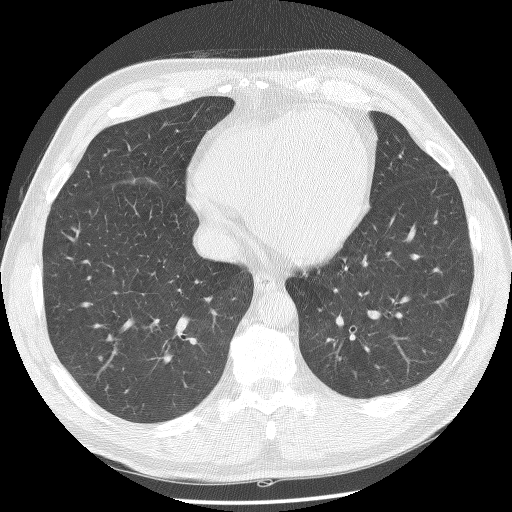
Axial slice 47 of 132 of a chest CT (slice 1 is the lowest), reconstructed with the BONE kernel at 140 kVp; 2.50 mm slice thickness and 360 mm image width.
Pulmonary nodule, outlined by one of the four readers. Box on this slice left=98, top=356, right=103, bottom=361, that reader's outline on this slice; longest diameter on this slice 4.5 mm. Ratings by that reader, for the whole nodule: texture 5/5 (solid); margin 4/5; sphericity 4/5; calcification absent; internal structure soft tissue; subtlety 3/5; malignancy likelihood 3/5. Scale key (1–5): texture non-solid→solid, margin indistinct→circumscribed, sphericity linear→round, subtlety extremely subtle→obvious, malignancy likelihood highly unlikely→highly suspicious of cancer. Box edges are in pixels from the top-left corner of the image.